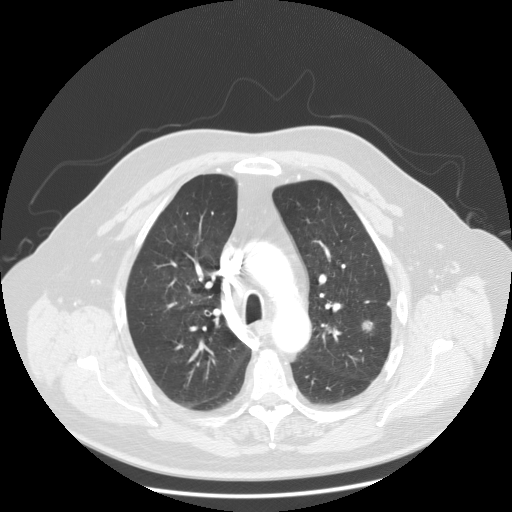
Slice 91/133 of a chest CT, counting up from the lowest; image width 420 mm, slice thickness 2.50 mm. Pulmonary nodule at left=361, top=320, right=373, bottom=333 (box = the union of the readers' outlines on this slice), outlined by all four readers; median longest diameter on this slice 10.6 mm (readers' outlines 10.0–11.4 mm). Ratings, median across the readers with their spread, for the whole nodule: texture 5/5 (solid) from all four readers; median margin 5/5 (circumscribed) (readers ranged 4/5 to 5/5 (circumscribed)); sphericity 4.5/5 at the median of four readers, spread 3/5 (ovoid) to 5/5 (round); calcification absent from all four readers; internal structure soft tissue, all four readers agreeing; subtlety 4.5/5 at the median of four readers, spread 3–5; malignancy likelihood 4.5/5 at the median of four readers, spread 2–5. Scale key (1–5): texture non-solid→solid, margin indistinct→circumscribed, sphericity linear→round, subtlety extremely subtle→obvious, malignancy likelihood highly unlikely→highly suspicious of cancer. Box edges are in pixels from the top-left corner of the image.
Scan settings: 120 kVp, STANDARD reconstruction kernel.